Axial slice 49 of 127 of a chest CT (slice 1 is the lowest), reconstructed with the STANDARD kernel at 120 kVp; 2.50 mm slice thickness and 360 mm image width.
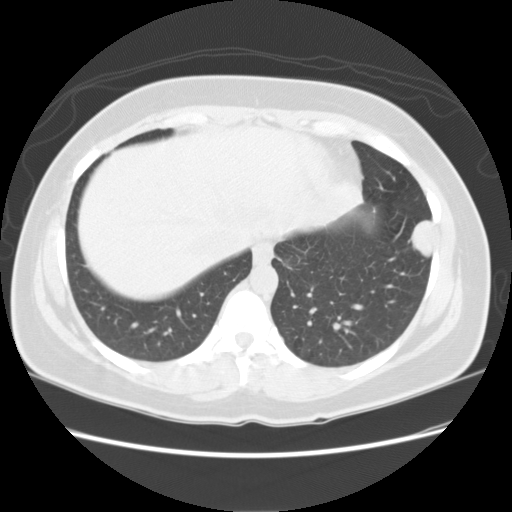
Pulmonary nodule outlined by all four readers; box left=410, top=220, right=433, bottom=259 (the union of the readers' outlines on this slice); longest diameter on this slice 26.2 mm on average over the four outlines (25.0–27.5 mm). Ratings, by the readers' most common answer with dissent counted, for the whole nodule: texture 5/5 (solid), all four readers agreeing; most readers (three of four) put margin at 5/5 (circumscribed), others 4/5 (one); sphericity 3/5 (ovoid) by three of four readers; the rest gave 5/5 (round) (one); calcification absent, all four readers agreeing; internal structure soft tissue from all four readers; subtlety 5/5, all four readers agreeing; malignancy likelihood 5/5 by two of four readers; the rest gave 3/5 (one), 4/5 (one). Scale key (1–5): texture non-solid→solid, margin indistinct→circumscribed, sphericity linear→round, subtlety extremely subtle→obvious, malignancy likelihood highly unlikely→highly suspicious of cancer. Box edges are in pixels from the top-left corner of the image.